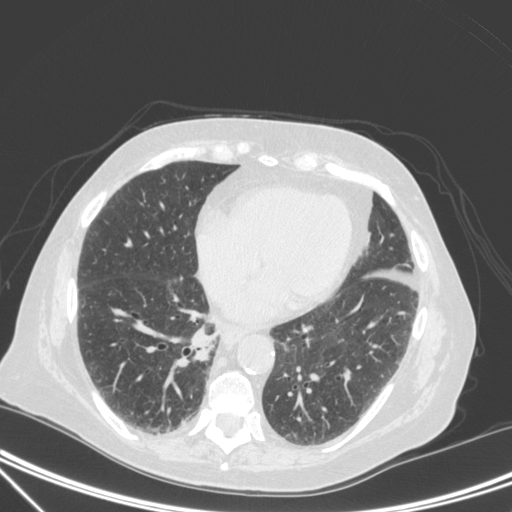
One axial slice (115 of 350, counting up from the lowest) of a chest CT acquired at 120 kVp with the C kernel; the image is 371 mm wide and the slice is 1.50 mm thick.
Pulmonary nodule at left=197, top=338, right=212, bottom=359 (box = that reader's outline on this slice), outlined by one of the four readers; longest diameter on this slice 17.5 mm. That reader's ratings, for the whole nodule: texture 5/5 (solid); margin 3/5; sphericity 3/5 (ovoid); calcification absent; internal structure soft tissue; subtlety 5/5; malignancy likelihood 4/5. Scale key (1–5): texture non-solid→solid, margin indistinct→circumscribed, sphericity linear→round, subtlety extremely subtle→obvious, malignancy likelihood highly unlikely→highly suspicious of cancer. Box edges are in pixels from the top-left corner of the image.